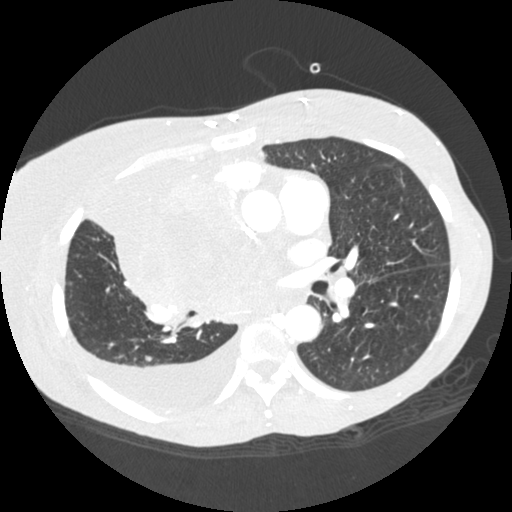
One axial slice (128 of 238, counting up from the lowest) of a chest CT acquired at 120 kVp with the STANDARD kernel; the image is 320 mm wide and the slice is 1.25 mm thick.
Pulmonary nodule at left=144, top=355, right=153, bottom=362 (box = the union of the readers' outlines on this slice), outlined by all four readers; the four outlines give a longest diameter on this slice between 4.2 and 5.9 mm. The readers' ratings, as ranges where they differ, for the whole nodule: texture 5/5 (solid) from all four readers; margin from 4/5 to 5/5 (circumscribed) across the four readers; sphericity from 3/5 (ovoid) to 5/5 (round) across the four readers; calcification absent from all four readers; internal structure soft tissue from all four readers; subtlety 3–5/5 (the readers disagree); malignancy likelihood rated between 2 and 3 out of 5 by the four readers. Scale key (1–5): texture non-solid→solid, margin indistinct→circumscribed, sphericity linear→round, subtlety extremely subtle→obvious, malignancy likelihood highly unlikely→highly suspicious of cancer. Box edges are in pixels from the top-left corner of the image.